Axial slice 59 of 113 of a chest CT (slice 1 is the lowest), reconstructed with the STANDARD kernel at 120 kVp; 2.50 mm slice thickness and 360 mm image width.
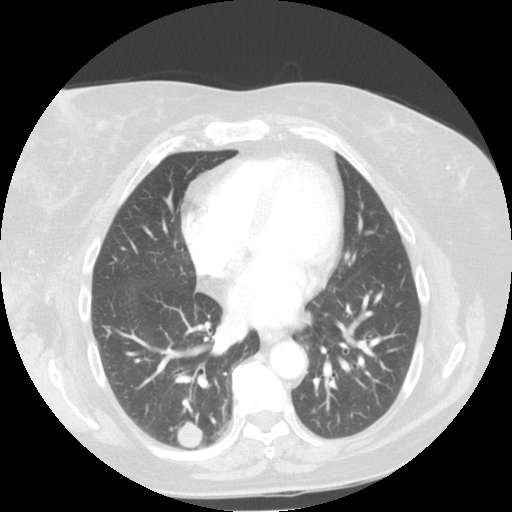
Pulmonary nodule, outlined by all four readers. Box on this slice left=176, top=420, right=204, bottom=448, the union of the readers' outlines on this slice; longest diameter on this slice 17.4–21.1 mm across the four outlines. The readers' ratings, as ranges where they differ, for the whole nodule: texture 5/5 (solid), all four readers agreeing; margin from 4/5 to 5/5 (circumscribed) across the four readers; sphericity from 3/5 (ovoid) to 5/5 (round) across the four readers; calcification absent from all four readers; internal structure soft tissue from all four readers; subtlety 5/5, all four readers agreeing; malignancy likelihood 2–5/5 (the readers disagree). Scale key (1–5): texture non-solid→solid, margin indistinct→circumscribed, sphericity linear→round, subtlety extremely subtle→obvious, malignancy likelihood highly unlikely→highly suspicious of cancer. Box edges are in pixels from the top-left corner of the image.